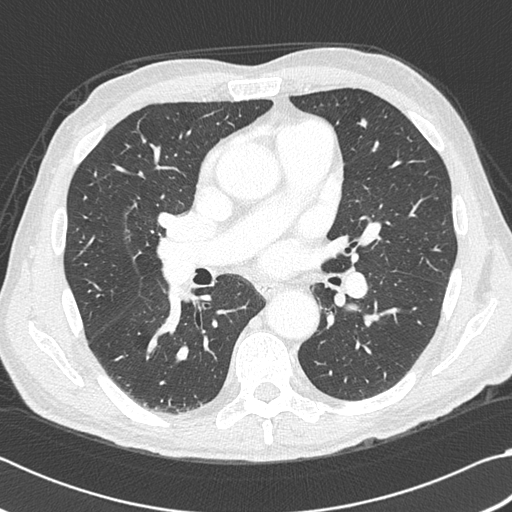
Axial chest CT slice 219 of 383 (counted from the lowest slice); tube voltage 120 kVp, convolution kernel B45f; slices 1.00 mm thick, image width 340 mm.
Pulmonary nodule at left=357, top=118, right=369, bottom=129 (box = the union of the readers' outlines on this slice), outlined by all four readers; longest diameter on this slice 7.1 mm on average over the four outlines (5.9–7.8 mm). Ratings, by the readers' most common answer with dissent counted, for the whole nodule: texture 5/5 (solid) from all four readers; most readers (three of four) put margin at 5/5 (circumscribed), others 4/5 (one); sphericity 5/5 (round) by two of four readers; the rest gave 3/5 (ovoid) (one), 4/5 (one); calcification absent, all four readers agreeing; internal structure soft tissue, all four readers agreeing; subtlety 5/5 by three of four readers; the rest gave 4/5 (one); malignancy likelihood 2/5 by two of four readers; the rest gave 3/5 (one), 5/5 (one). Scale key (1–5): texture non-solid→solid, margin indistinct→circumscribed, sphericity linear→round, subtlety extremely subtle→obvious, malignancy likelihood highly unlikely→highly suspicious of cancer. Box edges are in pixels from the top-left corner of the image.